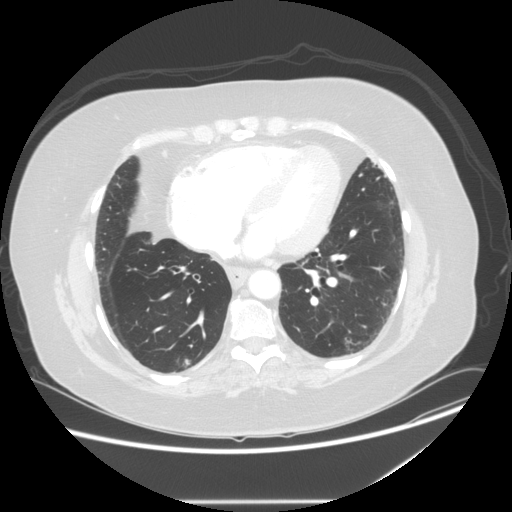
Axial chest CT slice 60 of 139 (counted from the lowest slice); tube voltage 120 kVp, convolution kernel STANDARD; slices 2.50 mm thick, image width 400 mm.
Pulmonary nodule outlined by all four readers; box left=183, top=358, right=191, bottom=368 (the union of the readers' outlines on this slice); median longest diameter on this slice 7.3 mm (readers' outlines 6.1–8.0 mm). Ratings, median across the readers with their spread, for the whole nodule: median texture 5/5 (solid) (readers ranged 4/5 to 5/5 (solid)); margin 4/5 at the median of four readers, spread 3/5 to 4/5; median sphericity 5/5 (round) (readers ranged 4/5 to 5/5 (round)); calcification absent from all four readers; internal structure soft tissue from all four readers; subtlety 4/5 at the median of four readers, spread 3–5; malignancy likelihood 3.5/5 at the median of four readers, spread 3–4. Scale key (1–5): texture non-solid→solid, margin indistinct→circumscribed, sphericity linear→round, subtlety extremely subtle→obvious, malignancy likelihood highly unlikely→highly suspicious of cancer. Box edges are in pixels from the top-left corner of the image.